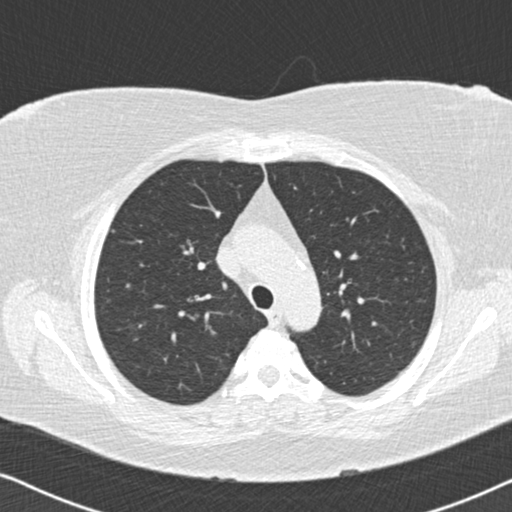
Axial slice 140 of 177 of a chest CT (slice 1 is the lowest), reconstructed with the B30f kernel at 120 kVp; 2.00 mm slice thickness and 329 mm image width.
Pulmonary nodule outlined by one of the four readers; box left=111, top=229, right=115, bottom=235 (that reader's outline on this slice); longest diameter on this slice 4.6 mm. That reader's ratings, for the whole nodule: texture 5/5 (solid); margin 5/5 (circumscribed); sphericity 5/5 (round); calcification absent; internal structure soft tissue; subtlety 3/5; malignancy likelihood 2/5. Scale key (1–5): texture non-solid→solid, margin indistinct→circumscribed, sphericity linear→round, subtlety extremely subtle→obvious, malignancy likelihood highly unlikely→highly suspicious of cancer. Box edges are in pixels from the top-left corner of the image.